Axial slice 281 of 490 of a chest CT (slice 1 is the lowest), reconstructed with the STANDARD kernel at 120 kVp; 1.25 mm slice thickness and 280 mm image width.
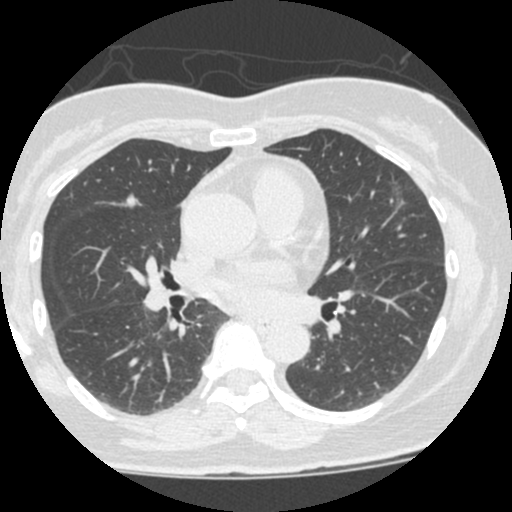
Pulmonary nodule outlined by two of the four readers; box left=388, top=180, right=408, bottom=214 (the union of the readers' outlines on this slice); longest diameter on this slice 16.2 mm on average over the two outlines (13.2–19.2 mm). Ratings, by the readers' most common answer with dissent counted, for the whole nodule: texture 1/5 (non-solid), both readers agreeing; margin split among the readers: 1/5 (indistinct) (one), 2/5 (one); sphericity split among the readers: 2/5 (one), 5/5 (round) (one); calcification absent, both readers agreeing; internal structure soft tissue, both readers agreeing; subtlety split among the readers: 1/5 (one), 5/5 (one); malignancy likelihood split among the readers: 2/5 (one), 3/5 (one). Scale key (1–5): texture non-solid→solid, margin indistinct→circumscribed, sphericity linear→round, subtlety extremely subtle→obvious, malignancy likelihood highly unlikely→highly suspicious of cancer. Box edges are in pixels from the top-left corner of the image.